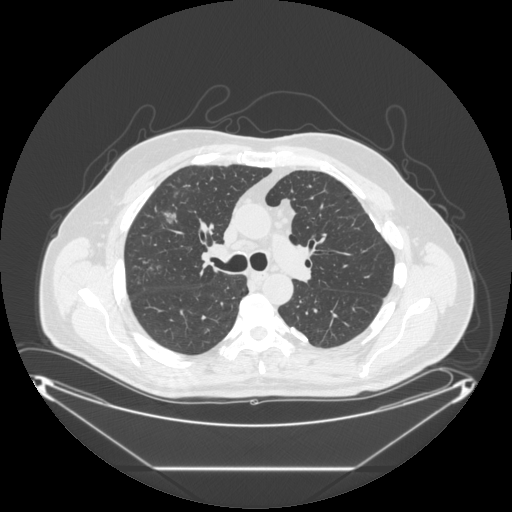
Chest CT, axial plane, 120 kVp, kernel STANDARD. Slice 189/297 from the bottom of the scan; thickness 1.25 mm; image width 486 mm.
Pulmonary nodule, outlined by three of the four readers. Box on this slice left=161, top=211, right=178, bottom=225, the union of the readers' outlines on this slice; longest diameter on this slice 15.7–18.2 mm across the three outlines. Ratings across the readers, for the whole nodule: texture from 1/5 (non-solid) to 5/5 (solid) across the three readers; margin from 2/5 to 4/5 across the three readers; sphericity from 3/5 (ovoid) to 5/5 (round) across the three readers; calcification absent, all three readers agreeing; internal structure soft tissue, all three readers agreeing; subtlety rated between 1 and 5 out of 5 by the three readers; malignancy likelihood 2–5/5 (the readers disagree). Scale key (1–5): texture non-solid→solid, margin indistinct→circumscribed, sphericity linear→round, subtlety extremely subtle→obvious, malignancy likelihood highly unlikely→highly suspicious of cancer. Box edges are in pixels from the top-left corner of the image.